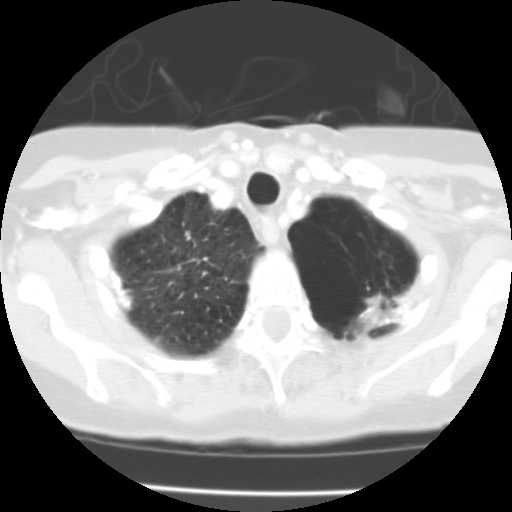
One axial slice (90 of 100, counting up from the lowest) of a chest CT acquired at 135 kVp with the FC01 kernel; the image is 276 mm wide and the slice is 3.00 mm thick.
Pulmonary nodule at left=185, top=231, right=190, bottom=236 (box = the union of the readers' outlines on this slice), outlined by all four readers, three of them on this slice; median longest diameter on this slice 3.5 mm (readers' outlines 2.7–3.8 mm). Ratings, median across the readers with their spread, for the whole nodule: texture 5/5 (solid) from all four readers; margin 5/5 (circumscribed), all four readers agreeing; sphericity 5/5 (round), all four readers agreeing; calcification solid calcification from all four readers; internal structure soft tissue, all four readers agreeing; median subtlety 4.5/5 (readers ranged 4–5); malignancy likelihood 1/5 from all four readers. Scale key (1–5): texture non-solid→solid, margin indistinct→circumscribed, sphericity linear→round, subtlety extremely subtle→obvious, malignancy likelihood highly unlikely→highly suspicious of cancer. Box edges are in pixels from the top-left corner of the image.